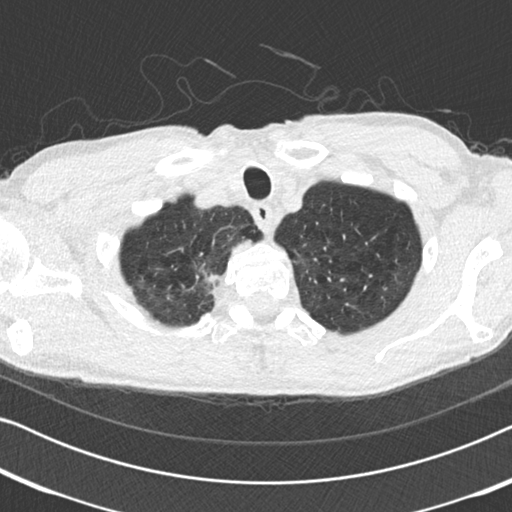
Axial chest CT slice 206 of 225 (counted from the lowest slice); 2.00 mm thick, image width 330 mm. Pulmonary nodule, outlined by one of the four readers. Box on this slice left=200, top=313, right=209, bottom=320, that reader's outline on this slice; longest diameter on this slice 7.3 mm. Ratings by that reader, for the whole nodule: texture 5/5 (solid); margin 5/5 (circumscribed); sphericity 3/5 (ovoid); calcification solid calcification; internal structure soft tissue; subtlety 5/5; malignancy likelihood 1/5. Scale key (1–5): texture non-solid→solid, margin indistinct→circumscribed, sphericity linear→round, subtlety extremely subtle→obvious, malignancy likelihood highly unlikely→highly suspicious of cancer. Box edges are in pixels from the top-left corner of the image.
Tube voltage 120 kVp; convolution kernel B30f.